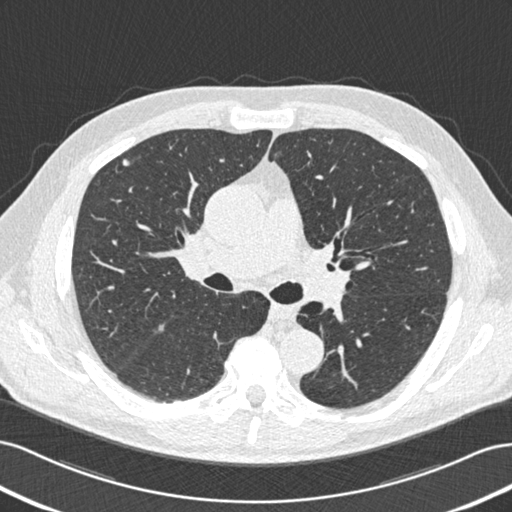
Slice 312/506 of a chest CT, counting up from the lowest; image width 358 mm, slice thickness 0.75 mm. Pulmonary nodule at left=122, top=159, right=130, bottom=166 (box = the union of the readers' outlines on this slice), outlined by all four readers; median longest diameter on this slice 5.8 mm (readers' outlines 4.5–6.6 mm). Median ratings and the readers' spread, for the whole nodule: texture 5/5 (solid), all four readers agreeing; margin 4/5 at the median of four readers, spread 2/5 to 5/5 (circumscribed); median sphericity 3.5/5 (readers ranged 3/5 (ovoid) to 5/5 (round)); calcification absent, all four readers agreeing; internal structure soft tissue, all four readers agreeing; subtlety 3.5/5 at the median of four readers, spread 3–4; malignancy likelihood 2.5/5 at the median of four readers, spread 1–3. Scale key (1–5): texture non-solid→solid, margin indistinct→circumscribed, sphericity linear→round, subtlety extremely subtle→obvious, malignancy likelihood highly unlikely→highly suspicious of cancer. Box edges are in pixels from the top-left corner of the image.
Tube voltage 120 kVp; convolution kernel B30f.